Axial slice 202 of 493 of a chest CT (slice 1 is the lowest), reconstructed with the B30f kernel at 120 kVp; 0.75 mm slice thickness and 390 mm image width.
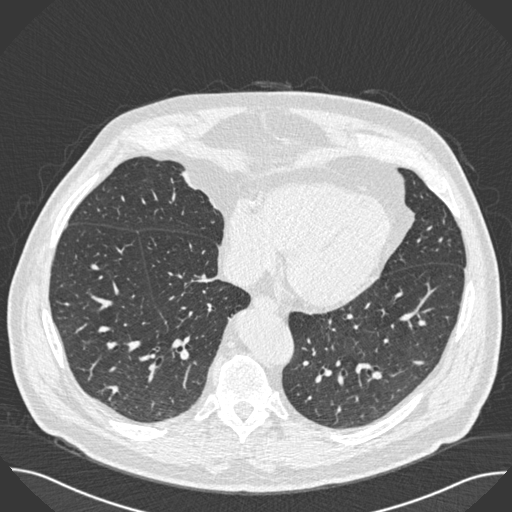
Pulmonary nodule, outlined by all four readers. Box on this slice left=413, top=361, right=424, bottom=365, the union of the readers' outlines on this slice; the four outlines give a longest diameter on this slice between 7.8 and 8.7 mm. The readers' ratings, as ranges where they differ, for the whole nodule: texture 5/5 (solid), all four readers agreeing; margin from 4/5 to 5/5 (circumscribed) across the four readers; sphericity 3/5 (ovoid), all four readers agreeing; calcification: absent (three), solid calcification (one); internal structure soft tissue, all four readers agreeing; subtlety 3–5/5 (the readers disagree); malignancy likelihood rated between 2 and 3 out of 5 by the four readers. Scale key (1–5): texture non-solid→solid, margin indistinct→circumscribed, sphericity linear→round, subtlety extremely subtle→obvious, malignancy likelihood highly unlikely→highly suspicious of cancer. Box edges are in pixels from the top-left corner of the image.